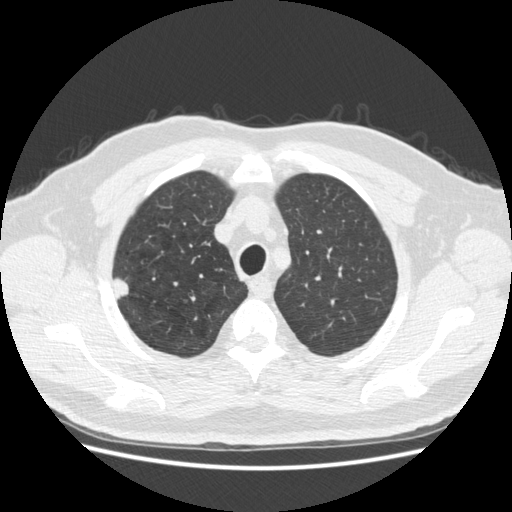
Axial chest CT slice 376 of 465 (counted from the lowest slice); tube voltage 120 kVp, convolution kernel STANDARD; slices 1.25 mm thick, image width 360 mm.
Pulmonary nodule outlined by all four readers; box left=112, top=277, right=130, bottom=300 (the union of the readers' outlines on this slice); longest diameter on this slice 13.5–17.2 mm across the four outlines. Ratings across the readers, for the whole nodule: texture 5/5 (solid), all four readers agreeing; margin from 4/5 to 5/5 (circumscribed) across the four readers; sphericity from 3/5 (ovoid) to 5/5 (round) across the four readers; calcification absent from all four readers; internal structure soft tissue, all four readers agreeing; subtlety 4–5/5 (the readers disagree); malignancy likelihood from 2/5 to 5/5 across the four readers. Scale key (1–5): texture non-solid→solid, margin indistinct→circumscribed, sphericity linear→round, subtlety extremely subtle→obvious, malignancy likelihood highly unlikely→highly suspicious of cancer. Box edges are in pixels from the top-left corner of the image.